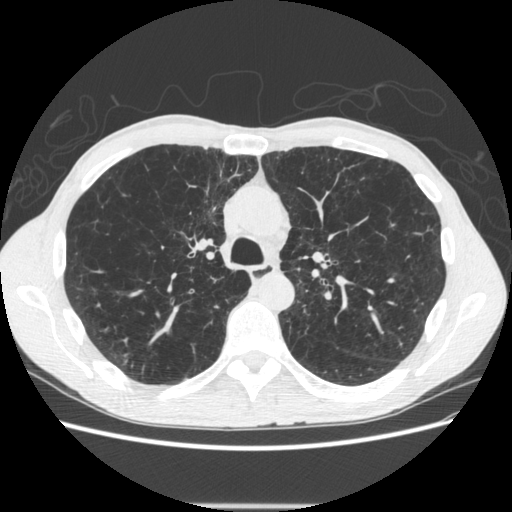
Axial chest CT slice 408 of 605 (counted from the lowest slice); tube voltage 120 kVp, convolution kernel STANDARD; slices 1.25 mm thick, image width 360 mm.
No nodule 3 mm or larger was outlined here by any reader.